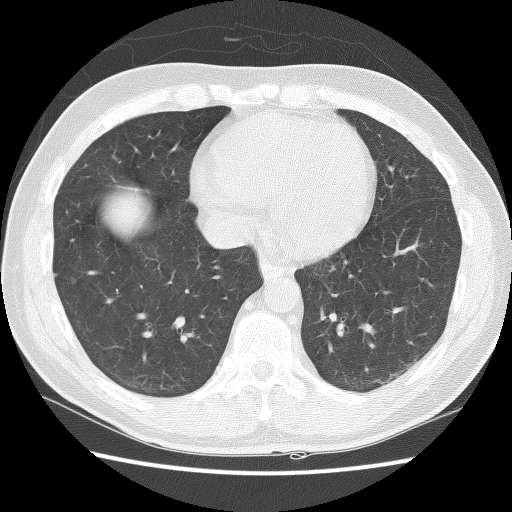
Axial slice 46 of 127 of a chest CT (slice 1 is the lowest), reconstructed with the BONE kernel at 140 kVp; 2.50 mm slice thickness and 340 mm image width.
Pulmonary nodule at left=71, top=276, right=76, bottom=284 (box = the union of the readers' outlines on this slice), outlined by three of the four readers; median longest diameter on this slice 4.7 mm (readers' outlines 4.2–5.1 mm). Median ratings and the readers' spread, for the whole nodule: texture 4/5 at the median of three readers, spread 3/5 (part-solid) to 5/5 (solid); margin 4/5 at the median of three readers, spread 3/5 to 5/5 (circumscribed); sphericity 4/5 at the median of three readers, spread 3/5 (ovoid) to 4/5; calcification absent, all three readers agreeing; internal structure soft tissue, all three readers agreeing; median subtlety 3/5 (readers ranged 2–4); median malignancy likelihood 2/5 (readers ranged 2–3). Scale key (1–5): texture non-solid→solid, margin indistinct→circumscribed, sphericity linear→round, subtlety extremely subtle→obvious, malignancy likelihood highly unlikely→highly suspicious of cancer. Box edges are in pixels from the top-left corner of the image.